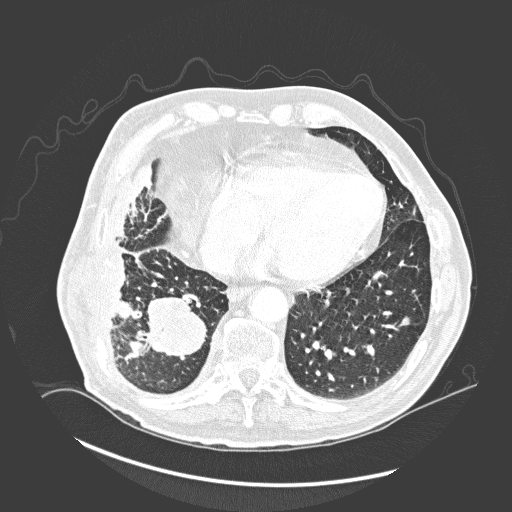
Axial slice 77 of 300 of a chest CT (slice 1 is the lowest), reconstructed with the D kernel at 120 kVp; 1.00 mm slice thickness and 381 mm image width.
Pulmonary nodule outlined by all four readers; box left=400, top=316, right=410, bottom=327 (the union of the readers' outlines on this slice); median longest diameter on this slice 8.3 mm (readers' outlines 7.4–9.1 mm). Ratings, median across the readers with their spread, for the whole nodule: median texture 5/5 (solid) (readers ranged 4/5 to 5/5 (solid)); margin 4/5 at the median of four readers, spread 2/5 to 5/5 (circumscribed); sphericity 3/5 (ovoid) at the median of four readers, spread 3/5 (ovoid) to 4/5; calcification absent from all four readers; internal structure soft tissue from all four readers; subtlety 3.5/5 at the median of four readers, spread 2–4; malignancy likelihood 2.5/5 at the median of four readers, spread 1–4. Scale key (1–5): texture non-solid→solid, margin indistinct→circumscribed, sphericity linear→round, subtlety extremely subtle→obvious, malignancy likelihood highly unlikely→highly suspicious of cancer. Box edges are in pixels from the top-left corner of the image.